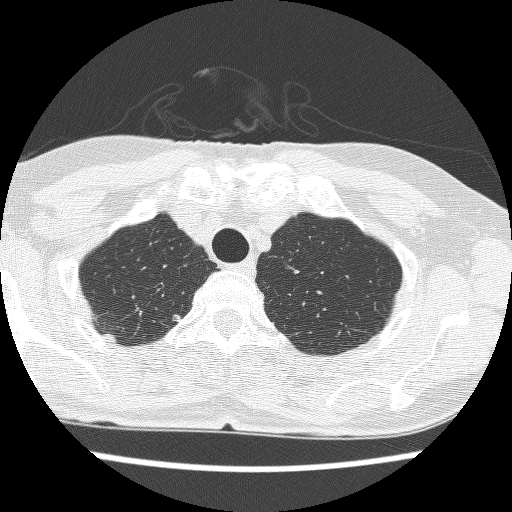
Axial chest CT slice 208 of 241 (counted from the lowest slice); tube voltage 120 kVp, convolution kernel BONE; slices 1.25 mm thick, image width 300 mm.
Pulmonary nodule at left=171, top=314, right=182, bottom=322 (box = the union of the readers' outlines on this slice), outlined by two of the four readers; longest diameter on this slice 6.2 mm on average over the two outlines (5.4–7.1 mm). The readers' prevailing ratings and who disagreed, for the whole nodule: texture split among the readers: 4/5 (one), 5/5 (solid) (one); margin split among the readers: 4/5 (one), 5/5 (circumscribed) (one); sphericity split among the readers: 4/5 (one), 5/5 (round) (one); calcification absent, both readers agreeing; internal structure soft tissue, both readers agreeing; subtlety split among the readers: 4/5 (one), 5/5 (one); malignancy likelihood 4/5 from both readers. Scale key (1–5): texture non-solid→solid, margin indistinct→circumscribed, sphericity linear→round, subtlety extremely subtle→obvious, malignancy likelihood highly unlikely→highly suspicious of cancer. Box edges are in pixels from the top-left corner of the image.